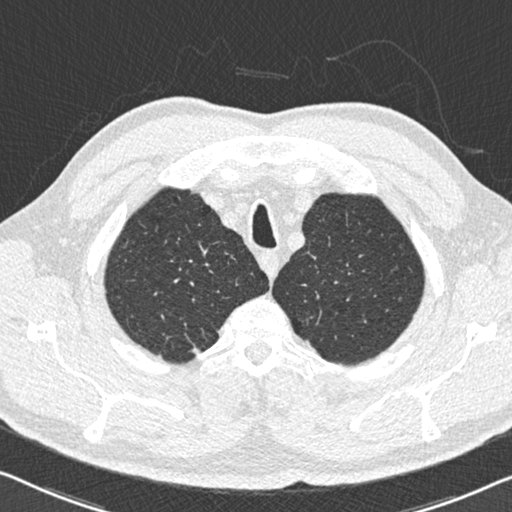
Chest CT, axial plane, 120 kVp, kernel B30f. Slice 498/558 from the bottom of the scan; thickness 0.75 mm; image width 332 mm.
Pulmonary nodule outlined by all four readers, three of them on this slice; box left=191, top=348, right=201, bottom=355 (the union of the readers' outlines on this slice); longest diameter on this slice 6.3 mm on average over the three outlines (6.0–6.8 mm). The readers' prevailing ratings and who disagreed, for the whole nodule: texture 5/5 (solid) by three of four readers; the rest gave 4/5 (one); margin 4/5 by three of four readers; the rest gave 5/5 (circumscribed) (one); most readers (three of four) put sphericity at 2/5, others 5/5 (round) (one); calcification absent from all four readers; internal structure soft tissue from all four readers; subtlety 3/5 by two of four readers; the rest gave 4/5 (one), 5/5 (one); malignancy likelihood split among the readers: 2/5 (two), 3/5 (two). Scale key (1–5): texture non-solid→solid, margin indistinct→circumscribed, sphericity linear→round, subtlety extremely subtle→obvious, malignancy likelihood highly unlikely→highly suspicious of cancer. Box edges are in pixels from the top-left corner of the image.